Axial slice 87 of 127 of a chest CT (slice 1 is the lowest), reconstructed with the STANDARD kernel at 120 kVp; 2.50 mm slice thickness and 360 mm image width.
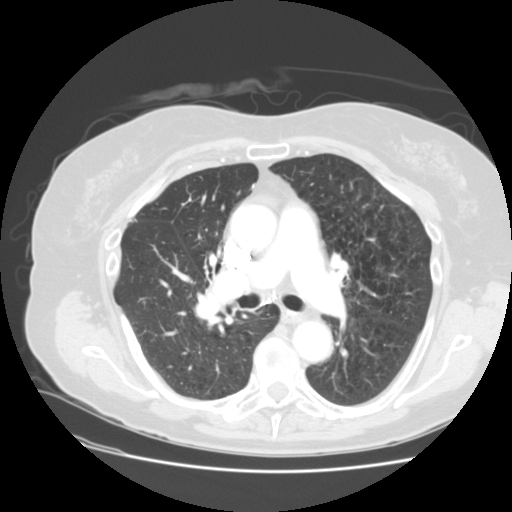
No nodule of 3 mm or larger was outlined by any of the four readers on this slice.